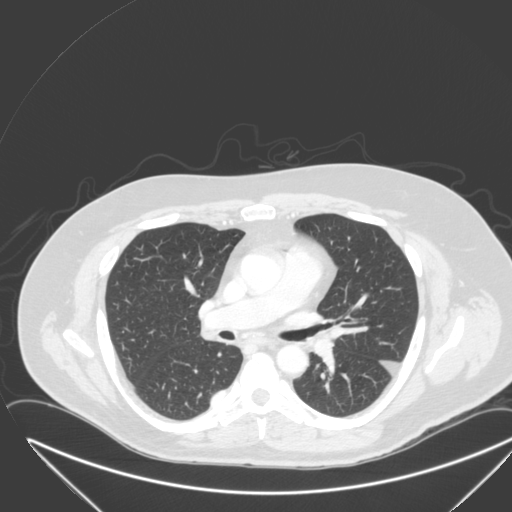
Axial chest CT slice 185 of 315 (counted from the lowest slice); 2.00 mm thick, image width 425 mm. Pulmonary nodule at left=211, top=391, right=224, bottom=405 (box = that reader's outline on this slice), outlined by one of the four readers; longest diameter on this slice 15.9 mm. That reader's ratings, for the whole nodule: texture 5/5 (solid); margin 4/5; sphericity 2/5; calcification absent; internal structure soft tissue; subtlety 5/5; malignancy likelihood 4/5. Scale key (1–5): texture non-solid→solid, margin indistinct→circumscribed, sphericity linear→round, subtlety extremely subtle→obvious, malignancy likelihood highly unlikely→highly suspicious of cancer. Box edges are in pixels from the top-left corner of the image.
Acquired at 120 kVp and reconstructed with the B kernel.